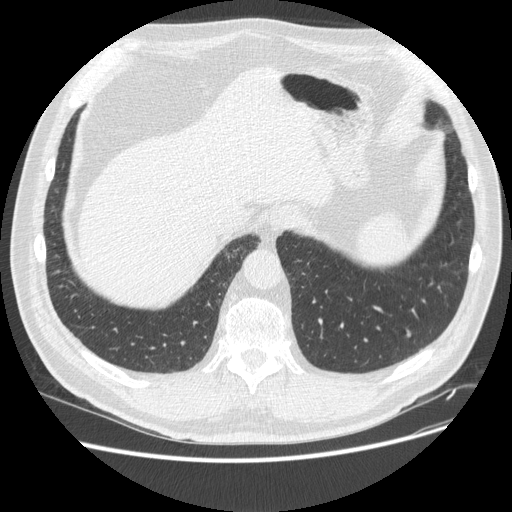
Axial chest CT slice 120 of 513 (counted from the lowest slice); tube voltage 120 kVp, convolution kernel STANDARD; slices 1.25 mm thick, image width 380 mm.
Pulmonary nodule at left=406, top=329, right=411, bottom=337 (box = that reader's outline on this slice), outlined by one of the four readers; longest diameter on this slice 7.0 mm. Ratings by that reader, for the whole nodule: texture 5/5 (solid); margin 4/5; sphericity 4/5; calcification absent; internal structure soft tissue; subtlety 4/5; malignancy likelihood 3/5. Scale key (1–5): texture non-solid→solid, margin indistinct→circumscribed, sphericity linear→round, subtlety extremely subtle→obvious, malignancy likelihood highly unlikely→highly suspicious of cancer. Box edges are in pixels from the top-left corner of the image.